Chest CT, axial plane, 120 kVp, kernel C. Slice 178/350 from the bottom of the scan; thickness 1.50 mm; image width 371 mm.
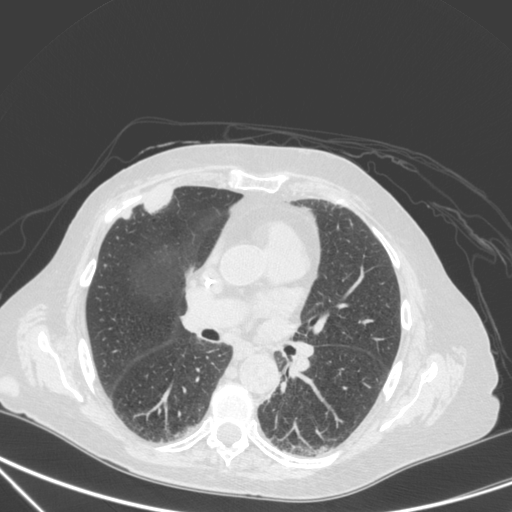
Two pulmonary nodules on this slice, listed from the image's left to its right. (1) Pulmonary nodule at left=123, top=210, right=133, bottom=220 (box = that reader's outline on this slice), outlined by one of the four readers; longest diameter on this slice 9.7 mm. Ratings by that reader, for the whole nodule: texture 5/5 (solid); margin 4/5; sphericity 4/5; calcification absent; internal structure soft tissue; subtlety 5/5; malignancy likelihood 4/5. (2) Pulmonary nodule at left=144, top=192, right=172, bottom=213 (box = that reader's outline on this slice), outlined by one of the four readers; longest diameter on this slice 23.1 mm. That reader's ratings, for the whole nodule: texture 5/5 (solid); margin 4/5; sphericity 2/5; calcification absent; internal structure soft tissue; subtlety 5/5; malignancy likelihood 4/5. Scale key (1–5): texture non-solid→solid, margin indistinct→circumscribed, sphericity linear→round, subtlety extremely subtle→obvious, malignancy likelihood highly unlikely→highly suspicious of cancer. Box edges are in pixels from the top-left corner of the image.